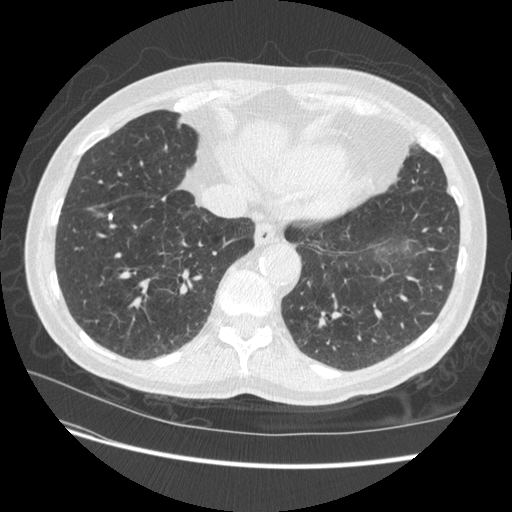
Axial chest CT slice 129 of 509 (counted from the lowest slice); 1.25 mm thick, image width 360 mm. Pulmonary nodule outlined by three of the four readers; box left=108, top=213, right=113, bottom=219 (the union of the readers' outlines on this slice); median longest diameter on this slice 4.4 mm (readers' outlines 3.8–4.5 mm). Median ratings and the readers' spread, for the whole nodule: texture 5/5 (solid) from all three readers; median margin 5/5 (circumscribed) (readers ranged 4/5 to 5/5 (circumscribed)); median sphericity 3/5 (ovoid) (readers ranged 3/5 (ovoid) to 4/5); calcification solid calcification, all three readers agreeing; internal structure soft tissue from all three readers; median subtlety 5/5 (readers ranged 4–5); malignancy likelihood 1/5, all three readers agreeing. Scale key (1–5): texture non-solid→solid, margin indistinct→circumscribed, sphericity linear→round, subtlety extremely subtle→obvious, malignancy likelihood highly unlikely→highly suspicious of cancer. Box edges are in pixels from the top-left corner of the image.
Scan settings: 120 kVp, STANDARD reconstruction kernel.